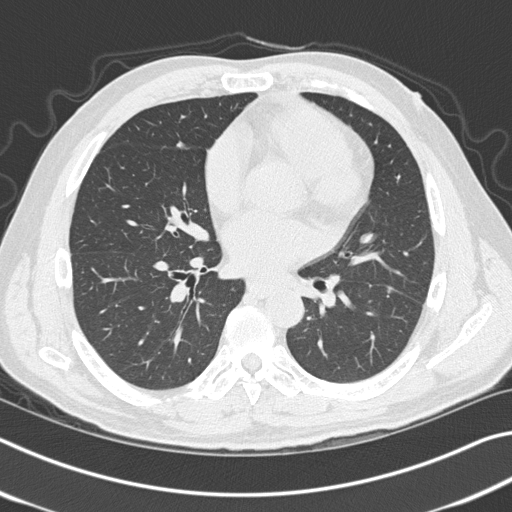
Chest CT, axial plane, 120 kVp, kernel B45f. Slice 175/327 from the bottom of the scan; thickness 1.00 mm; image width 340 mm.
Pulmonary nodule outlined by all four readers; box left=384, top=285, right=396, bottom=298 (the union of the readers' outlines on this slice); longest diameter on this slice 5.8 mm on average over the four outlines (3.3–9.5 mm). The readers' prevailing ratings and who disagreed, for the whole nodule: texture 5/5 (solid) from all four readers; most readers (three of four) put margin at 5/5 (circumscribed), others 4/5 (one); sphericity 5/5 (round) by two of four readers; the rest gave 3/5 (ovoid) (one), 4/5 (one); calcification absent from all four readers; internal structure soft tissue, all four readers agreeing; most readers (three of four) put subtlety at 5/5, others 4/5 (one); malignancy likelihood 5/5 by two of four readers; the rest gave 3/5 (one), 4/5 (one). Scale key (1–5): texture non-solid→solid, margin indistinct→circumscribed, sphericity linear→round, subtlety extremely subtle→obvious, malignancy likelihood highly unlikely→highly suspicious of cancer. Box edges are in pixels from the top-left corner of the image.